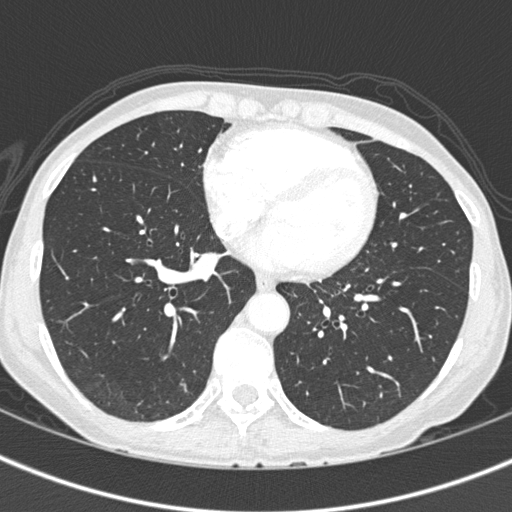
Axial chest CT slice 181 of 375 (counted from the lowest slice); tube voltage 120 kVp, convolution kernel B45f; slices 1.00 mm thick, image width 300 mm.
Pulmonary nodule at left=180, top=383, right=187, bottom=392 (box = the one reader's outline on this slice), outlined by all four readers, one of them on this slice; longest diameter on this slice 6.3 mm. Ratings across the readers, for the whole nodule: texture 5/5 (solid) from all four readers; margin from 4/5 to 5/5 (circumscribed) across the four readers; sphericity from 3/5 (ovoid) to 5/5 (round) across the four readers; calcification absent, all four readers agreeing; internal structure soft tissue from all four readers; subtlety rated between 3 and 5 out of 5 by the four readers; malignancy likelihood 3–4/5 (the readers disagree). Scale key (1–5): texture non-solid→solid, margin indistinct→circumscribed, sphericity linear→round, subtlety extremely subtle→obvious, malignancy likelihood highly unlikely→highly suspicious of cancer. Box edges are in pixels from the top-left corner of the image.